One axial slice (98 of 181, counting up from the lowest) of a chest CT acquired at 120 kVp with the B30f kernel; the image is 370 mm wide and the slice is 2.00 mm thick.
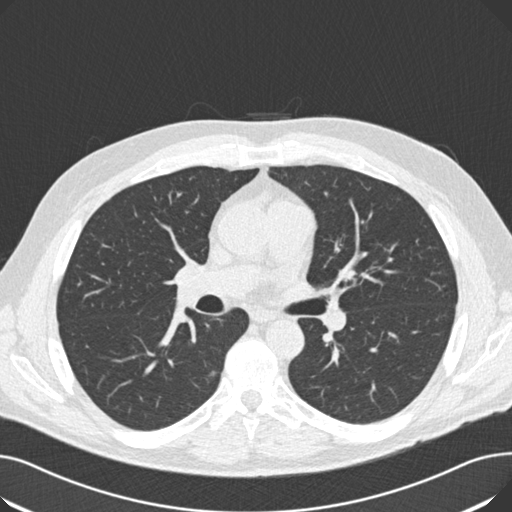
Pulmonary nodule, outlined by two of the four readers. Box on this slice left=208, top=371, right=216, bottom=376, the union of the readers' outlines on this slice; median longest diameter on this slice 5.3 mm (readers' outlines 4.8–5.8 mm). Ratings, median across the readers with their spread, for the whole nodule: median texture 3/5 (part-solid) (readers ranged 2/5 to 4/5); median margin 3.5/5 (readers ranged 3/5 to 4/5); median sphericity 3.5/5 (readers ranged 3/5 (ovoid) to 4/5); calcification absent from both readers; internal structure soft tissue, both readers agreeing; subtlety 4/5 from both readers; malignancy likelihood 3.5/5 at the median of two readers, spread 3–4. Scale key (1–5): texture non-solid→solid, margin indistinct→circumscribed, sphericity linear→round, subtlety extremely subtle→obvious, malignancy likelihood highly unlikely→highly suspicious of cancer. Box edges are in pixels from the top-left corner of the image.